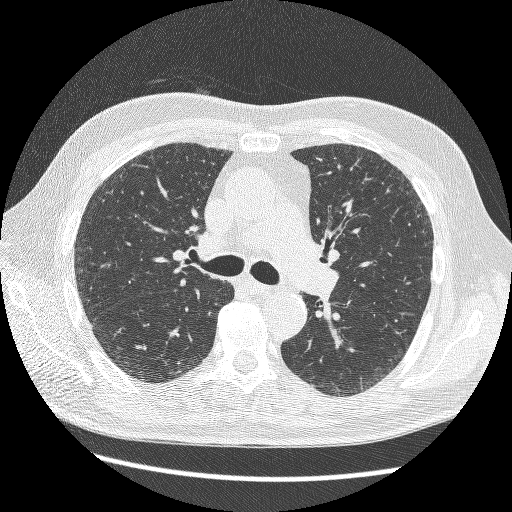
Axial chest CT slice 170 of 264 (counted from the lowest slice); tube voltage 120 kVp, convolution kernel BONE; slices 1.25 mm thick, image width 360 mm.
This slice carries no reader outline of a nodule 3 mm or larger.